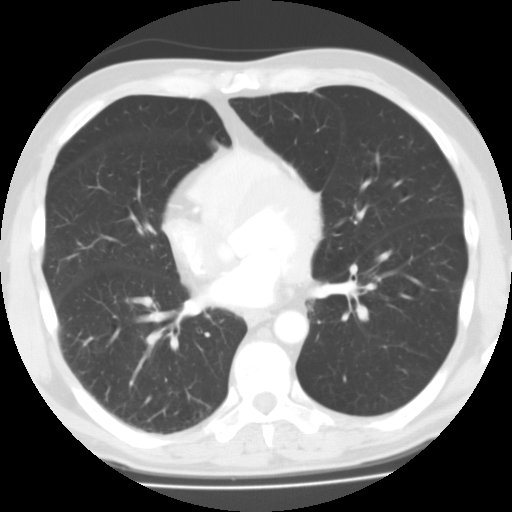
This is axial slice 66 of 127 (slice 1 is the lowest) of a chest CT; the image is 347 mm wide and the slice is 3.00 mm thick. This slice carries no reader outline of a nodule 3 mm or larger.
Scan settings: 135 kVp, FC01 reconstruction kernel.